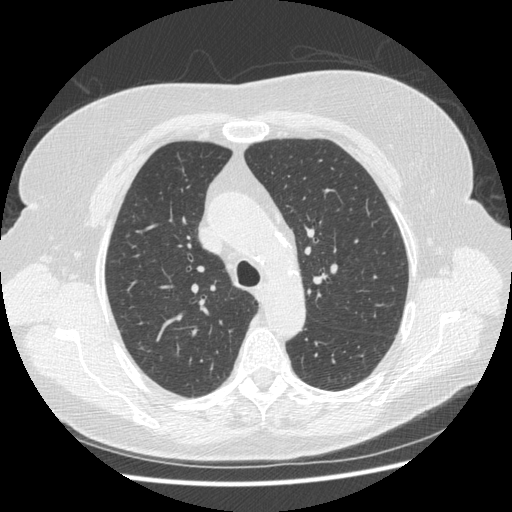
Axial chest CT slice 302 of 413 (counted from the lowest slice); 1.25 mm thick, image width 360 mm. Pulmonary nodule, outlined by three of the four readers, two of them on this slice. Box on this slice left=140, top=347, right=143, bottom=349, the union of the readers' outlines on this slice; longest diameter on this slice 2.3 mm on average over the two outlines (2.0–2.5 mm). Ratings, by the readers' most common answer with dissent counted, for the whole nodule: texture split among the readers: 2/5 (one), 3/5 (part-solid) (one), 5/5 (solid) (one); margin split among the readers: 1/5 (indistinct) (one), 2/5 (one), 4/5 (one); sphericity 4/5 by two of three readers; the rest gave 3/5 (ovoid) (one); calcification absent, all three readers agreeing; internal structure soft tissue from all three readers; most readers (two of three) put subtlety at 4/5, others 5/5 (one); malignancy likelihood 4/5, all three readers agreeing. Scale key (1–5): texture non-solid→solid, margin indistinct→circumscribed, sphericity linear→round, subtlety extremely subtle→obvious, malignancy likelihood highly unlikely→highly suspicious of cancer. Box edges are in pixels from the top-left corner of the image.
Scan settings: 120 kVp, STANDARD reconstruction kernel.